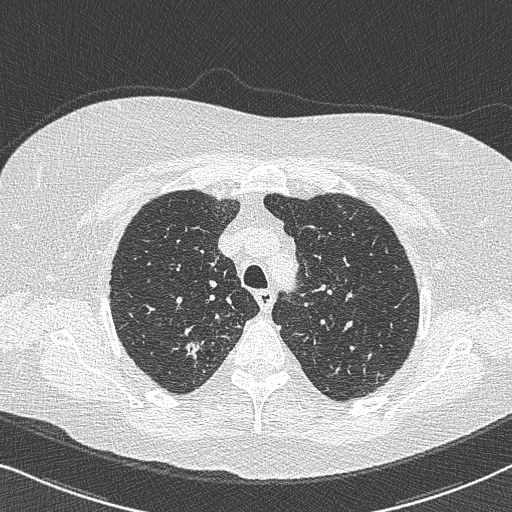
This is axial slice 573 of 733 (slice 1 is the lowest) of a chest CT; the image is 326 mm wide and the slice is 0.60 mm thick. Pulmonary nodule, outlined by all four readers, three of them on this slice. Box on this slice left=183, top=341, right=203, bottom=362, the union of the readers' outlines on this slice; median longest diameter on this slice 9.7 mm (readers' outlines 9.4–15.5 mm). Median ratings and the readers' spread, for the whole nodule: median texture 5/5 (solid) (readers ranged 4/5 to 5/5 (solid)); median margin 3/5 (readers ranged 1/5 (indistinct) to 4/5); sphericity 3/5 (ovoid) at the median of four readers, spread 2/5 to 5/5 (round); calcification absent, all four readers agreeing; internal structure soft tissue, all four readers agreeing; median subtlety 5/5 (readers ranged 4–5); malignancy likelihood 4/5 at the median of four readers, spread 4–5. Scale key (1–5): texture non-solid→solid, margin indistinct→circumscribed, sphericity linear→round, subtlety extremely subtle→obvious, malignancy likelihood highly unlikely→highly suspicious of cancer. Box edges are in pixels from the top-left corner of the image.
Scan settings: 120 kVp, B50f reconstruction kernel.